Axial slice 238 of 633 of a chest CT (slice 1 is the lowest), reconstructed with the B30f kernel at 120 kVp; 0.60 mm slice thickness and 277 mm image width.
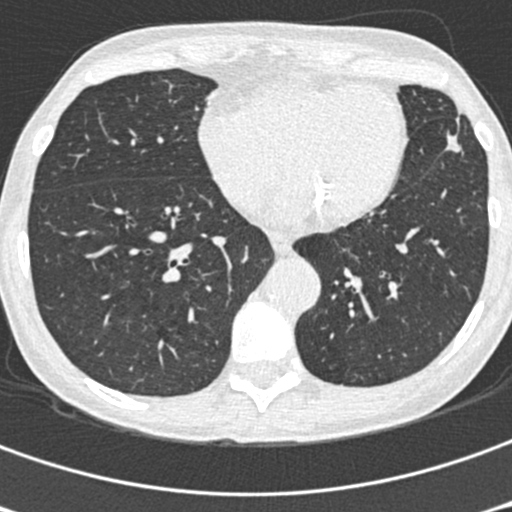
This slice carries no reader outline of a nodule 3 mm or larger.